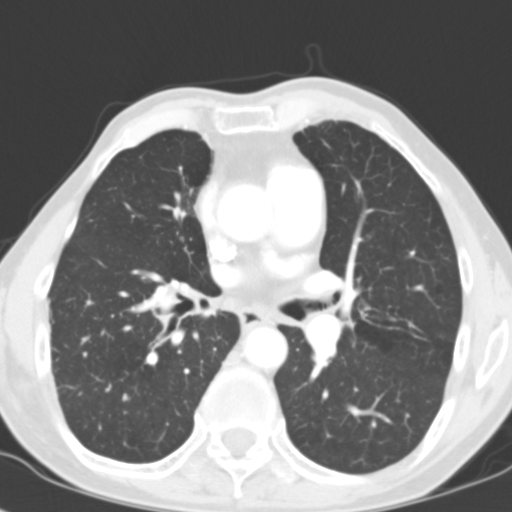
One axial slice (64 of 116, counting up from the lowest) of a chest CT acquired at 120 kVp with the B31f kernel; the image is 280 mm wide and the slice is 3.00 mm thick.
Pulmonary nodule, outlined by two of the four readers. Box on this slice left=123, top=394, right=129, bottom=401, the union of the readers' outlines on this slice; median longest diameter on this slice 4.5 mm (readers' outlines 4.4–4.6 mm). Ratings, median across the readers with their spread, for the whole nodule: median texture 4/5 (readers ranged 3/5 (part-solid) to 5/5 (solid)); margin 3.5/5 at the median of two readers, spread 2/5 to 5/5 (circumscribed); median sphericity 4/5 (readers ranged 3/5 (ovoid) to 5/5 (round)); calcification absent, both readers agreeing; internal structure soft tissue from both readers; median subtlety 4/5 (readers ranged 3–5); median malignancy likelihood 3.5/5 (readers ranged 3–4). Scale key (1–5): texture non-solid→solid, margin indistinct→circumscribed, sphericity linear→round, subtlety extremely subtle→obvious, malignancy likelihood highly unlikely→highly suspicious of cancer. Box edges are in pixels from the top-left corner of the image.